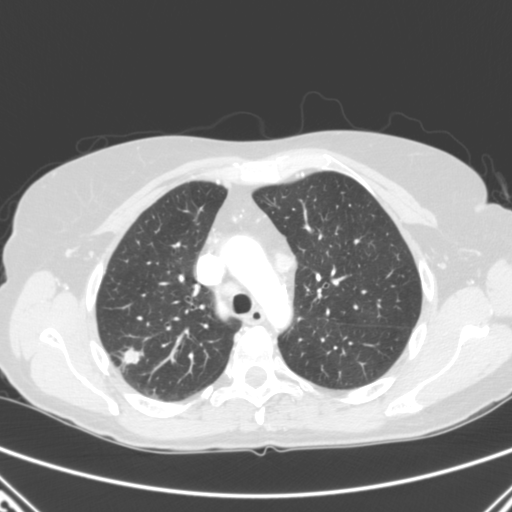
Slice 197/280 of a chest CT, counting up from the lowest; image width 346 mm, slice thickness 2.00 mm. Pulmonary nodule at left=110, top=346, right=144, bottom=374 (box = the union of the readers' outlines on this slice), outlined three times (the source holds two more outlines, not used); longest diameter on this slice 13.8–23.0 mm across the three outlines. The readers' ratings, as ranges where they differ, for the whole nodule: texture from 4/5 to 5/5 (solid) across the three readers; margin from 3/5 to 4/5 across the three readers; sphericity from 2/5 to 5/5 (round) across the three readers; calcification absent, all three readers agreeing; internal structure soft tissue from all three readers; subtlety 5/5, all three readers agreeing; malignancy likelihood 4–5/5 (the readers disagree). Scale key (1–5): texture non-solid→solid, margin indistinct→circumscribed, sphericity linear→round, subtlety extremely subtle→obvious, malignancy likelihood highly unlikely→highly suspicious of cancer. Box edges are in pixels from the top-left corner of the image.
Scan settings: 120 kVp, B reconstruction kernel.